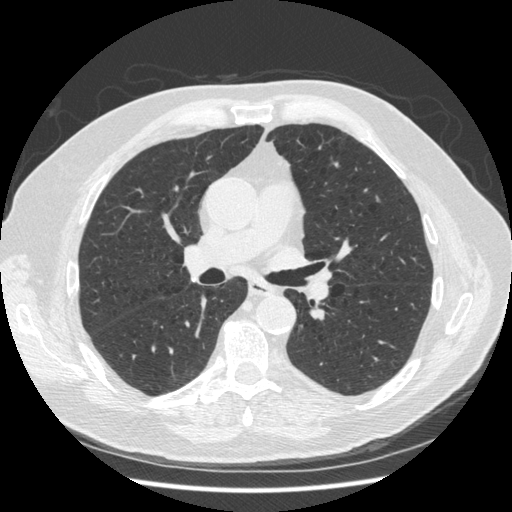
Axial chest CT slice 261 of 477 (counted from the lowest slice); tube voltage 120 kVp, convolution kernel STANDARD; slices 1.25 mm thick, image width 360 mm.
Pulmonary nodule at left=376, top=196, right=379, bottom=202 (box = that reader's outline on this slice), outlined by one of the four readers; longest diameter on this slice 4.7 mm. Ratings by that reader, for the whole nodule: texture 5/5 (solid); margin 5/5 (circumscribed); sphericity 5/5 (round); calcification absent; internal structure soft tissue; subtlety 2/5; malignancy likelihood 2/5. Scale key (1–5): texture non-solid→solid, margin indistinct→circumscribed, sphericity linear→round, subtlety extremely subtle→obvious, malignancy likelihood highly unlikely→highly suspicious of cancer. Box edges are in pixels from the top-left corner of the image.